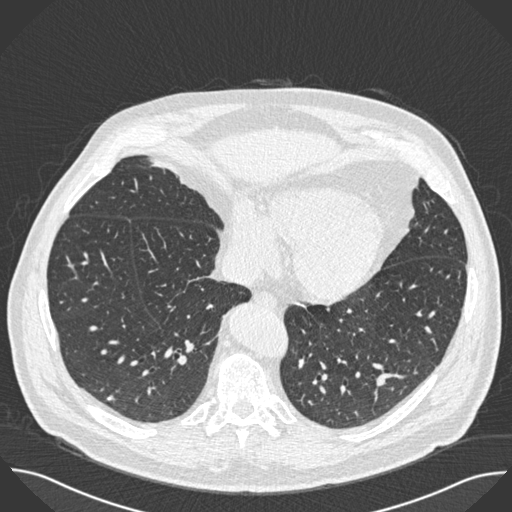
Chest CT, axial plane, 120 kVp, kernel B30f. Slice 194/493 from the bottom of the scan; thickness 0.75 mm; image width 390 mm.
Pulmonary nodule, outlined by three of the four readers. Box on this slice left=107, top=397, right=111, bottom=400, the union of the readers' outlines on this slice; longest diameter on this slice 2.4–3.4 mm across the three outlines. Ratings across the readers, for the whole nodule: texture 5/5 (solid) from all three readers; margin 5/5 (circumscribed), all three readers agreeing; sphericity from 4/5 to 5/5 (round) across the three readers; calcification solid calcification from all three readers; internal structure soft tissue, all three readers agreeing; subtlety rated between 4 and 5 out of 5 by the three readers; malignancy likelihood 1/5 from all three readers. Scale key (1–5): texture non-solid→solid, margin indistinct→circumscribed, sphericity linear→round, subtlety extremely subtle→obvious, malignancy likelihood highly unlikely→highly suspicious of cancer. Box edges are in pixels from the top-left corner of the image.